Axial chest CT slice 115 of 474 (counted from the lowest slice); tube voltage 120 kVp, convolution kernel STANDARD; slices 1.25 mm thick, image width 320 mm.
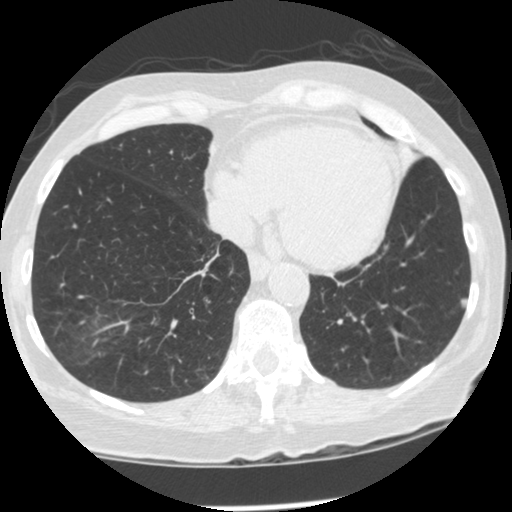
Pulmonary nodule at left=459, top=297, right=467, bottom=309 (box = the union of the readers' outlines on this slice), outlined by three of the four readers; median longest diameter on this slice 7.0 mm (readers' outlines 6.7–7.6 mm). Ratings, median across the readers with their spread, for the whole nodule: texture 4/5 at the median of three readers, spread 4/5 to 5/5 (solid); margin 4/5 at the median of three readers, spread 3/5 to 5/5 (circumscribed); median sphericity 3/5 (ovoid) (readers ranged 2/5 to 4/5); calcification absent, all three readers agreeing; internal structure soft tissue from all three readers; median subtlety 4/5 (readers ranged 3–5); malignancy likelihood 2/5 at the median of three readers, spread 2–3. Scale key (1–5): texture non-solid→solid, margin indistinct→circumscribed, sphericity linear→round, subtlety extremely subtle→obvious, malignancy likelihood highly unlikely→highly suspicious of cancer. Box edges are in pixels from the top-left corner of the image.